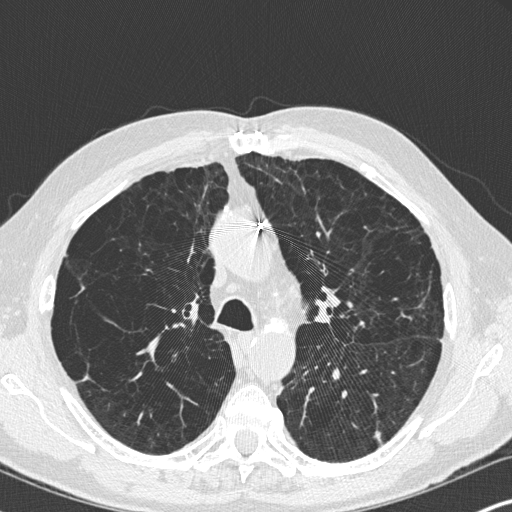
One axial slice (218 of 347, counting up from the lowest) of a chest CT acquired at 120 kVp with the B45f kernel; the image is 320 mm wide and the slice is 1.00 mm thick.
Pulmonary nodule outlined by all four readers; box left=372, top=430, right=383, bottom=447 (the union of the readers' outlines on this slice); longest diameter on this slice 9.2 mm on average over the four outlines (6.7–10.9 mm). The readers' prevailing ratings and who disagreed, for the whole nodule: texture 5/5 (solid), all four readers agreeing; margin 5/5 (circumscribed) by two of four readers; the rest gave 2/5 (one), 4/5 (one); sphericity split among the readers: 3/5 (ovoid) (two), 4/5 (two); calcification absent from all four readers; internal structure soft tissue from all four readers; subtlety 4/5 by three of four readers; the rest gave 5/5 (one); malignancy likelihood 3/5 from all four readers. Scale key (1–5): texture non-solid→solid, margin indistinct→circumscribed, sphericity linear→round, subtlety extremely subtle→obvious, malignancy likelihood highly unlikely→highly suspicious of cancer. Box edges are in pixels from the top-left corner of the image.